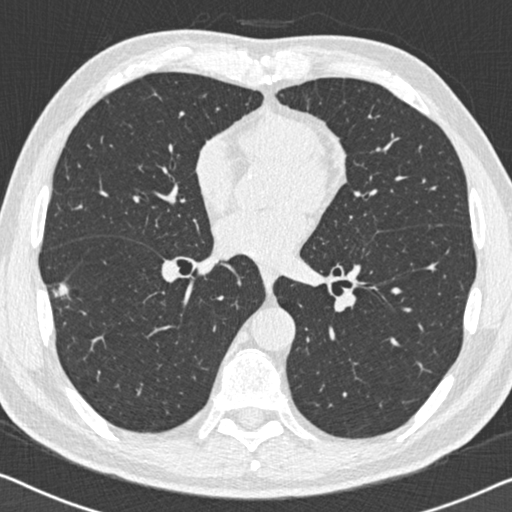
Axial chest CT slice 294 of 558 (counted from the lowest slice); tube voltage 120 kVp, convolution kernel B30f; slices 0.75 mm thick, image width 332 mm.
Pulmonary nodule, outlined by all four readers. Box on this slice left=51, top=282, right=70, bottom=300, the union of the readers' outlines on this slice; longest diameter on this slice 11.3 mm on average over the four outlines (9.4–13.0 mm). The readers' prevailing ratings and who disagreed, for the whole nodule: texture 5/5 (solid) by two of four readers; the rest gave 3/5 (part-solid) (one), 4/5 (one); margin 4/5 by two of four readers; the rest gave 1/5 (indistinct) (one), 2/5 (one); sphericity split among the readers: 2/5 (two), 4/5 (two); calcification absent from all four readers; internal structure soft tissue from all four readers; most readers (three of four) put subtlety at 5/5, others 4/5 (one); most readers (three of four) put malignancy likelihood at 4/5, others 5/5 (one). Scale key (1–5): texture non-solid→solid, margin indistinct→circumscribed, sphericity linear→round, subtlety extremely subtle→obvious, malignancy likelihood highly unlikely→highly suspicious of cancer. Box edges are in pixels from the top-left corner of the image.